Chest CT, axial plane, 120 kVp, kernel STANDARD. Slice 182/433 from the bottom of the scan; thickness 1.25 mm; image width 280 mm.
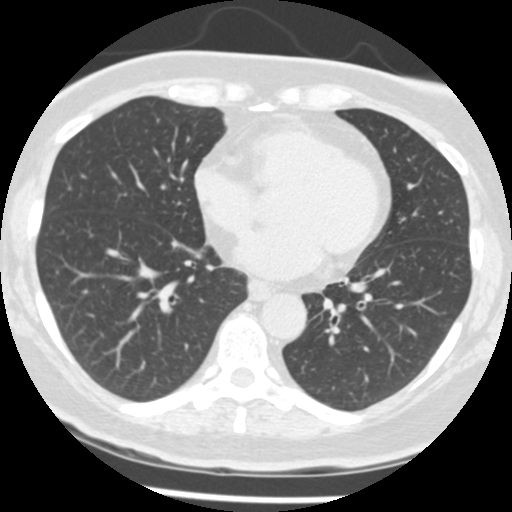
Pulmonary nodule outlined by one of the four readers; box left=55, top=270, right=59, bottom=274 (that reader's outline on this slice); longest diameter on this slice 2.7 mm. Ratings by that reader, for the whole nodule: texture 5/5 (solid); margin 5/5 (circumscribed); sphericity 5/5 (round); calcification solid calcification; internal structure soft tissue; subtlety 5/5; malignancy likelihood 1/5. Scale key (1–5): texture non-solid→solid, margin indistinct→circumscribed, sphericity linear→round, subtlety extremely subtle→obvious, malignancy likelihood highly unlikely→highly suspicious of cancer. Box edges are in pixels from the top-left corner of the image.